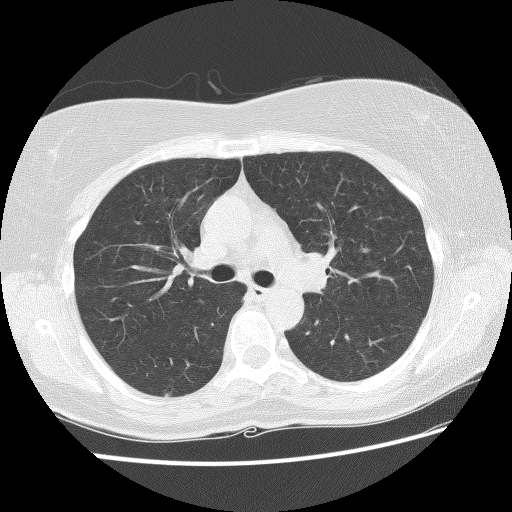
Axial chest CT slice 84 of 124 (counted from the lowest slice); 2.50 mm thick, image width 330 mm. Pulmonary nodule outlined by one of the four readers; box left=165, top=391, right=173, bottom=396 (that reader's outline on this slice); longest diameter on this slice 6.1 mm. That reader's ratings, for the whole nodule: texture 5/5 (solid); margin 5/5 (circumscribed); sphericity 3/5 (ovoid); calcification absent; internal structure soft tissue; subtlety 4/5; malignancy likelihood 3/5. Scale key (1–5): texture non-solid→solid, margin indistinct→circumscribed, sphericity linear→round, subtlety extremely subtle→obvious, malignancy likelihood highly unlikely→highly suspicious of cancer. Box edges are in pixels from the top-left corner of the image.
Tube voltage 140 kVp; convolution kernel BONE.